Axial chest CT slice 129 of 232 (counted from the lowest slice); tube voltage 120 kVp, convolution kernel STANDARD; slices 1.25 mm thick, image width 380 mm.
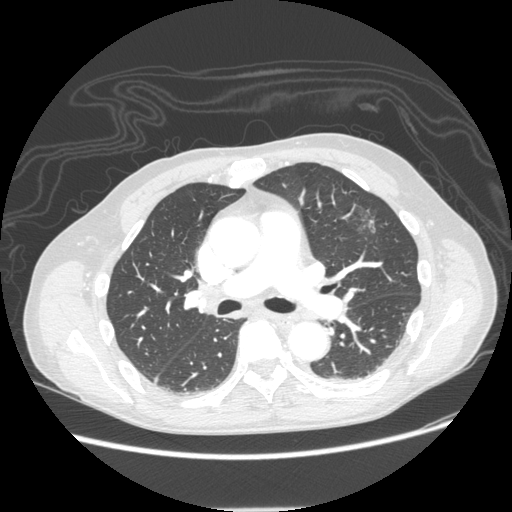
Pulmonary nodule, outlined by one of the four readers. Box on this slice left=358, top=207, right=374, bottom=232, that reader's outline on this slice; longest diameter on this slice 21.3 mm. Ratings by that reader, for the whole nodule: texture 1/5 (non-solid); margin 1/5 (indistinct); sphericity 4/5; calcification absent; internal structure soft tissue; subtlety 2/5; malignancy likelihood 2/5. Scale key (1–5): texture non-solid→solid, margin indistinct→circumscribed, sphericity linear→round, subtlety extremely subtle→obvious, malignancy likelihood highly unlikely→highly suspicious of cancer. Box edges are in pixels from the top-left corner of the image.